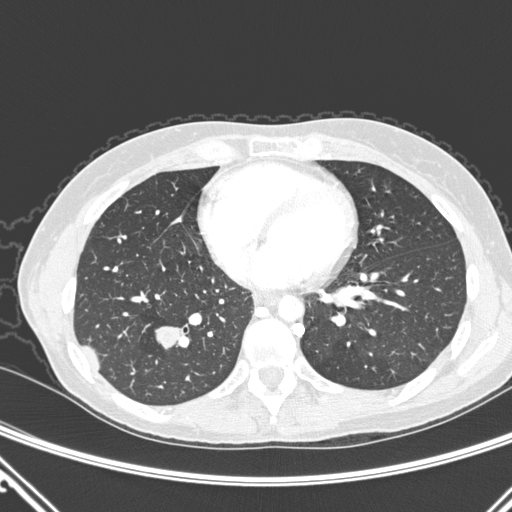
This is axial slice 107 of 290 (slice 1 is the lowest) of a chest CT; the image is 339 mm wide and the slice is 1.00 mm thick. Pulmonary nodule outlined by all four readers; box left=154, top=325, right=183, bottom=350 (the union of the readers' outlines on this slice); the four outlines give a longest diameter on this slice between 17.3 and 20.5 mm. Ratings across the readers, for the whole nodule: texture 5/5 (solid), all four readers agreeing; margin from 4/5 to 5/5 (circumscribed) across the four readers; sphericity from 2/5 to 5/5 (round) across the four readers; calcification absent from all four readers; internal structure soft tissue, all four readers agreeing; subtlety 5/5 from all four readers; malignancy likelihood from 3/5 to 5/5 across the four readers. Scale key (1–5): texture non-solid→solid, margin indistinct→circumscribed, sphericity linear→round, subtlety extremely subtle→obvious, malignancy likelihood highly unlikely→highly suspicious of cancer. Box edges are in pixels from the top-left corner of the image.
Acquired at 120 kVp and reconstructed with the D kernel.